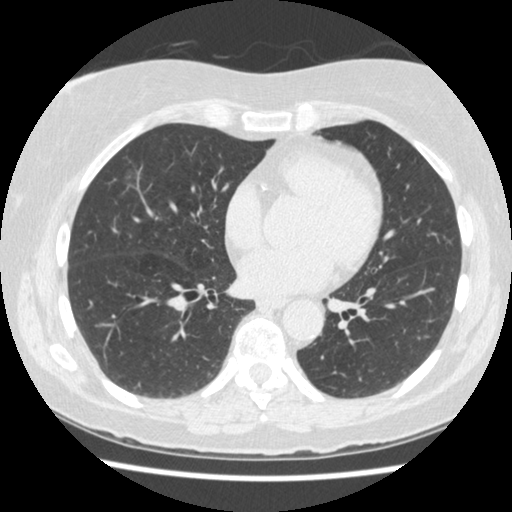
Axial chest CT slice 208 of 474 (counted from the lowest slice); tube voltage 120 kVp, convolution kernel STANDARD; slices 1.25 mm thick, image width 320 mm.
Pulmonary nodule at left=120, top=167, right=136, bottom=185 (box = the one reader's outline on this slice), outlined by all four readers, one of them on this slice; longest diameter on this slice 12.1 mm. The readers' ratings, as ranges where they differ, for the whole nodule: texture from 2/5 to 3/5 (part-solid) across the four readers; margin from 1/5 (indistinct) to 3/5 across the four readers; sphericity from 2/5 to 5/5 (round) across the four readers; calcification absent, all four readers agreeing; internal structure soft tissue from all four readers; subtlety from 3/5 to 5/5 across the four readers; malignancy likelihood from 3/5 to 5/5 across the four readers. Scale key (1–5): texture non-solid→solid, margin indistinct→circumscribed, sphericity linear→round, subtlety extremely subtle→obvious, malignancy likelihood highly unlikely→highly suspicious of cancer. Box edges are in pixels from the top-left corner of the image.